Chest CT, axial plane, 120 kVp, kernel STANDARD. Slice 41/139 from the bottom of the scan; thickness 2.50 mm; image width 380 mm.
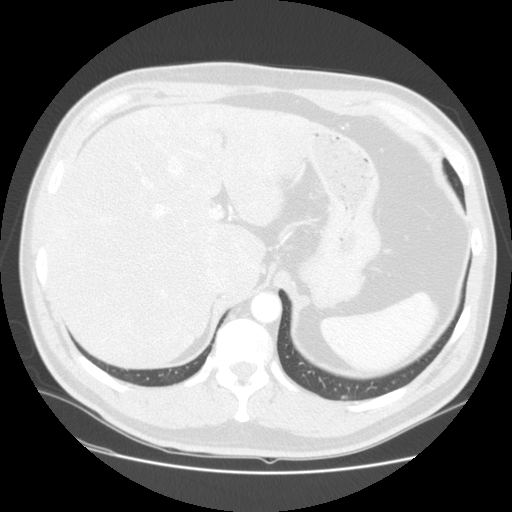
Pulmonary nodule at left=341, top=395, right=347, bottom=399 (box = the one reader's outline on this slice), outlined by all four readers, one of them on this slice; longest diameter on this slice 5.0 mm. Median ratings and the readers' spread, for the whole nodule: texture 5/5 (solid) from all four readers; margin 5/5 (circumscribed), all four readers agreeing; sphericity 4.5/5 at the median of four readers, spread 3/5 (ovoid) to 5/5 (round); calcification solid calcification from all four readers; internal structure soft tissue, all four readers agreeing; subtlety 5/5 at the median of four readers, spread 4–5; malignancy likelihood 1/5 from all four readers. Scale key (1–5): texture non-solid→solid, margin indistinct→circumscribed, sphericity linear→round, subtlety extremely subtle→obvious, malignancy likelihood highly unlikely→highly suspicious of cancer. Box edges are in pixels from the top-left corner of the image.